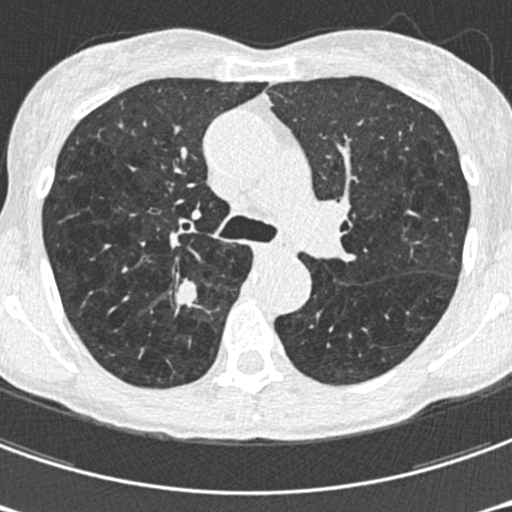
Axial chest CT slice 403 of 633 (counted from the lowest slice); tube voltage 120 kVp, convolution kernel B30f; slices 0.60 mm thick, image width 277 mm.
Pulmonary nodule at left=175, top=278, right=198, bottom=307 (box = the union of the readers' outlines on this slice), outlined by all four readers; median longest diameter on this slice 15.3 mm (readers' outlines 13.9–16.2 mm). Median ratings and the readers' spread, for the whole nodule: texture 5/5 (solid), all four readers agreeing; margin 2/5 at the median of four readers, spread 1/5 (indistinct) to 3/5; sphericity 3/5 (ovoid) at the median of four readers, spread 2/5 to 4/5; calcification absent from all four readers; internal structure soft tissue from all four readers; median subtlety 5/5 (readers ranged 4–5); malignancy likelihood 5/5 at the median of four readers, spread 4–5. Scale key (1–5): texture non-solid→solid, margin indistinct→circumscribed, sphericity linear→round, subtlety extremely subtle→obvious, malignancy likelihood highly unlikely→highly suspicious of cancer. Box edges are in pixels from the top-left corner of the image.